Axial slice 178 of 258 of a chest CT (slice 1 is the lowest), reconstructed with the STANDARD kernel at 120 kVp; 2.50 mm slice thickness and 340 mm image width.
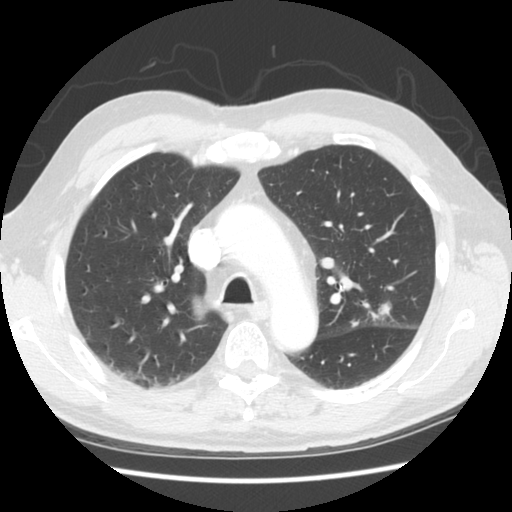
Two pulmonary nodules on this slice, listed from the image's left to its right. (1) Pulmonary nodule at left=351, top=321, right=359, bottom=328 (box = the union of the readers' outlines on this slice), outlined by three of the four readers; longest diameter on this slice 5.2 mm on average over the three outlines (4.3–6.6 mm). The readers' prevailing ratings and who disagreed, for the whole nodule: texture 5/5 (solid) from all three readers; margin 3/5 by two of three readers; the rest gave 4/5 (one); sphericity 2/5 by two of three readers; the rest gave 3/5 (ovoid) (one); calcification absent from all three readers; internal structure soft tissue from all three readers; subtlety 2/5 by two of three readers; the rest gave 4/5 (one); malignancy likelihood split among the readers: 2/5 (one), 3/5 (one), 4/5 (one). (2) Pulmonary nodule outlined by all four readers; box left=376, top=300, right=393, bottom=316 (the union of the readers' outlines on this slice); longest diameter on this slice 9.5–12.2 mm across the four outlines. The readers' ratings, as ranges where they differ, for the whole nodule: texture 5/5 (solid), all four readers agreeing; margin from 3/5 to 4/5 across the four readers; sphericity from 2/5 to 4/5 across the four readers; calcification absent, all four readers agreeing; internal structure soft tissue from all four readers; subtlety 5/5 from all four readers; malignancy likelihood 3–5/5 (the readers disagree). Scale key (1–5): texture non-solid→solid, margin indistinct→circumscribed, sphericity linear→round, subtlety extremely subtle→obvious, malignancy likelihood highly unlikely→highly suspicious of cancer. Box edges are in pixels from the top-left corner of the image.